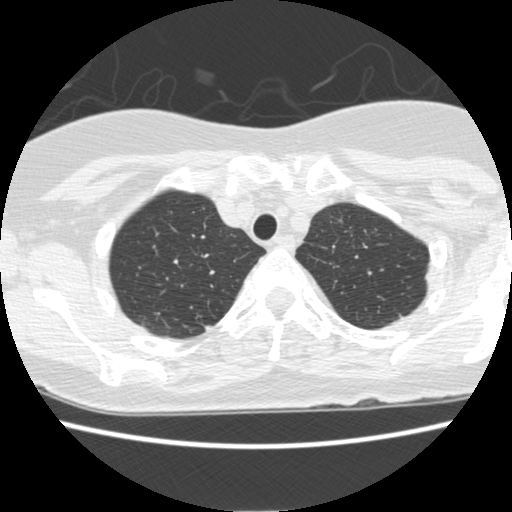
Axial chest CT slice 376 of 484 (counted from the lowest slice); 1.25 mm thick, image width 320 mm. Pulmonary nodule, outlined by one of the four readers. Box on this slice left=205, top=325, right=211, bottom=330, that reader's outline on this slice; longest diameter on this slice 4.5 mm. Ratings by that reader, for the whole nodule: texture 5/5 (solid); margin 4/5; sphericity 3/5 (ovoid); calcification absent; internal structure soft tissue; subtlety 3/5; malignancy likelihood 1/5. Scale key (1–5): texture non-solid→solid, margin indistinct→circumscribed, sphericity linear→round, subtlety extremely subtle→obvious, malignancy likelihood highly unlikely→highly suspicious of cancer. Box edges are in pixels from the top-left corner of the image.
Acquired at 120 kVp and reconstructed with the STANDARD kernel.